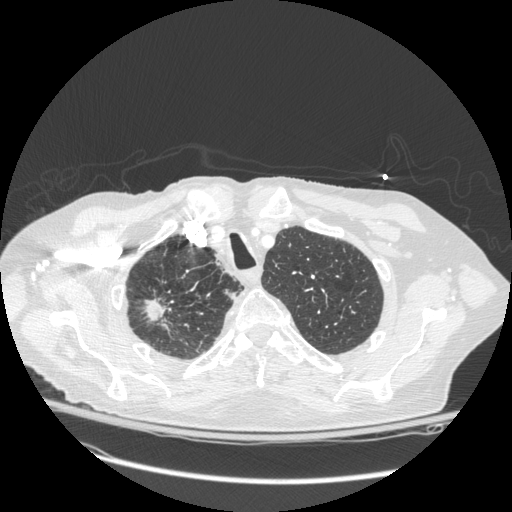
Axial chest CT slice 228 of 272 (counted from the lowest slice); tube voltage 120 kVp, convolution kernel STANDARD; slices 1.25 mm thick, image width 380 mm.
Pulmonary nodule at left=141, top=298, right=171, bottom=322 (box = the union of the readers' outlines on this slice), outlined by all four readers; the four outlines give a longest diameter on this slice between 13.4 and 22.0 mm. The readers' ratings, as ranges where they differ, for the whole nodule: texture 5/5 (solid), all four readers agreeing; margin from 3/5 to 5/5 (circumscribed) across the four readers; sphericity from 3/5 (ovoid) to 4/5 across the four readers; calcification absent from all four readers; internal structure soft tissue, all four readers agreeing; subtlety 5/5, all four readers agreeing; malignancy likelihood 4–5/5 (the readers disagree). Scale key (1–5): texture non-solid→solid, margin indistinct→circumscribed, sphericity linear→round, subtlety extremely subtle→obvious, malignancy likelihood highly unlikely→highly suspicious of cancer. Box edges are in pixels from the top-left corner of the image.